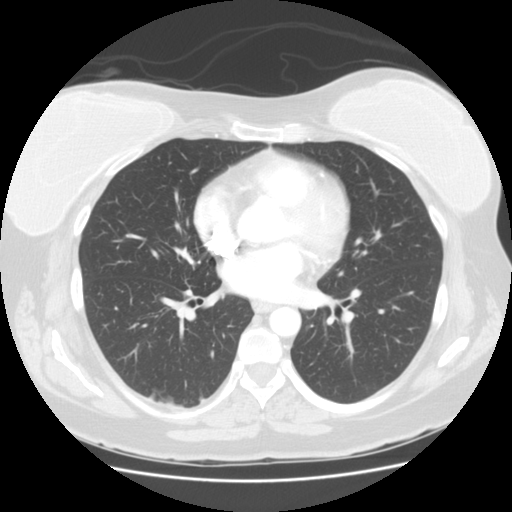
Slice 80/139 of a chest CT, counting up from the lowest; image width 360 mm, slice thickness 2.50 mm. The readers outlined no nodule of 3 mm or more on this slice.
Tube voltage 120 kVp; convolution kernel STANDARD.